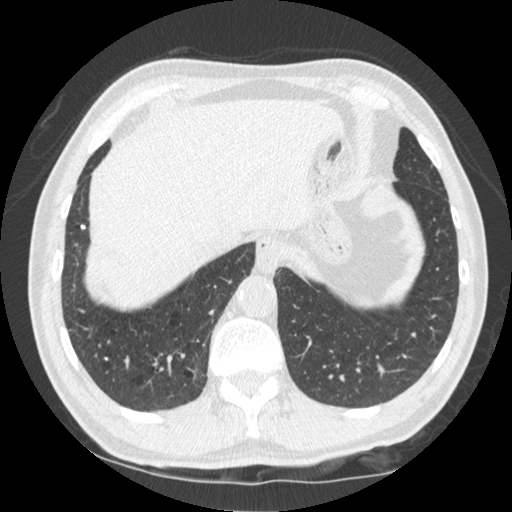
Axial slice 112 of 535 of a chest CT (slice 1 is the lowest), reconstructed with the STANDARD kernel at 120 kVp; 1.25 mm slice thickness and 340 mm image width.
Pulmonary nodule, outlined by one of the four readers. Box on this slice left=79, top=224, right=85, bottom=230, that reader's outline on this slice; longest diameter on this slice 4.8 mm. Ratings by that reader, for the whole nodule: texture 5/5 (solid); margin 5/5 (circumscribed); sphericity 5/5 (round); calcification solid calcification; internal structure soft tissue; subtlety 5/5; malignancy likelihood 1/5. Scale key (1–5): texture non-solid→solid, margin indistinct→circumscribed, sphericity linear→round, subtlety extremely subtle→obvious, malignancy likelihood highly unlikely→highly suspicious of cancer. Box edges are in pixels from the top-left corner of the image.